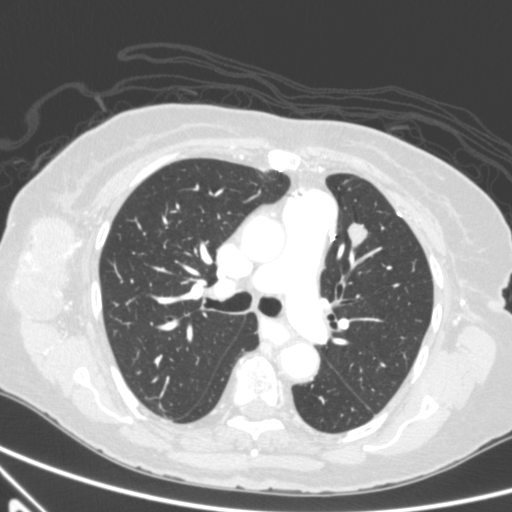
Slice 360/590 of a chest CT, counting up from the lowest; image width 321 mm, slice thickness 0.90 mm. Pulmonary nodule at left=347, top=222, right=369, bottom=247 (box = the union of the readers' outlines on this slice), outlined by all four readers; longest diameter on this slice 14.9–16.0 mm across the four outlines. The readers' ratings, as ranges where they differ, for the whole nodule: texture 5/5 (solid) from all four readers; margin from 3/5 to 5/5 (circumscribed) across the four readers; sphericity from 3/5 (ovoid) to 4/5 across the four readers; calcification absent, all four readers agreeing; internal structure soft tissue from all four readers; subtlety rated between 4 and 5 out of 5 by the four readers; malignancy likelihood from 3/5 to 5/5 across the four readers. Scale key (1–5): texture non-solid→solid, margin indistinct→circumscribed, sphericity linear→round, subtlety extremely subtle→obvious, malignancy likelihood highly unlikely→highly suspicious of cancer. Box edges are in pixels from the top-left corner of the image.
Tube voltage 120 kVp; convolution kernel B.